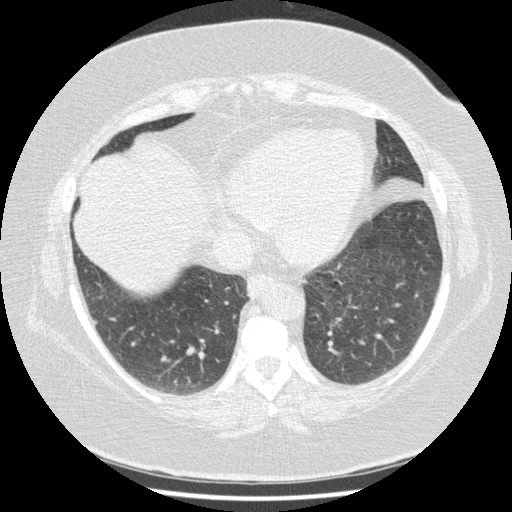
Slice 147/417 of a chest CT, counting up from the lowest; image width 360 mm, slice thickness 1.25 mm. Pulmonary nodule outlined by one of the four readers; box left=93, top=321, right=98, bottom=325 (that reader's outline on this slice); longest diameter on this slice 4.1 mm. That reader's ratings, for the whole nodule: texture 5/5 (solid); margin 5/5 (circumscribed); sphericity 4/5; calcification absent; internal structure soft tissue; subtlety 5/5; malignancy likelihood 3/5. Scale key (1–5): texture non-solid→solid, margin indistinct→circumscribed, sphericity linear→round, subtlety extremely subtle→obvious, malignancy likelihood highly unlikely→highly suspicious of cancer. Box edges are in pixels from the top-left corner of the image.
Scan settings: 120 kVp, STANDARD reconstruction kernel.